Axial chest CT slice 235 of 429 (counted from the lowest slice); tube voltage 120 kVp, convolution kernel STANDARD; slices 1.25 mm thick, image width 300 mm.
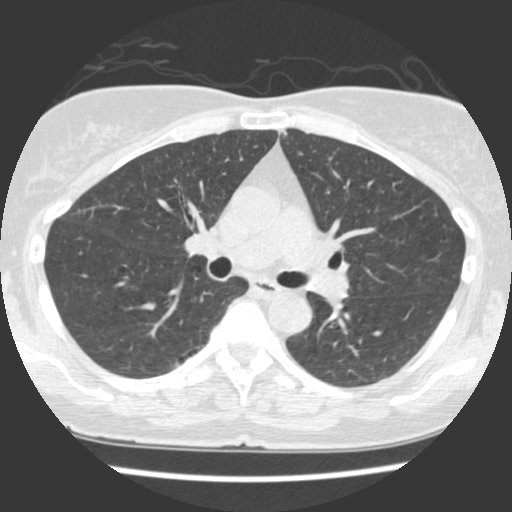
Pulmonary nodule, outlined by one of the four readers. Box on this slice left=282, top=130, right=286, bottom=135, that reader's outline on this slice; longest diameter on this slice 3.8 mm. That reader's ratings, for the whole nodule: texture 5/5 (solid); margin 2/5; sphericity 2/5; calcification absent; internal structure soft tissue; subtlety 2/5; malignancy likelihood 1/5. Scale key (1–5): texture non-solid→solid, margin indistinct→circumscribed, sphericity linear→round, subtlety extremely subtle→obvious, malignancy likelihood highly unlikely→highly suspicious of cancer. Box edges are in pixels from the top-left corner of the image.